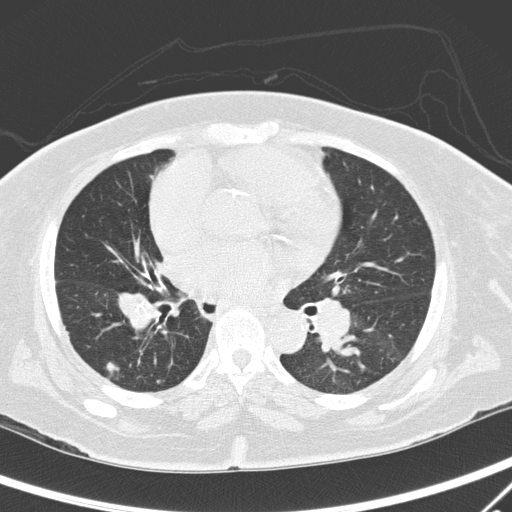
This is axial slice 154 of 295 (slice 1 is the lowest) of a chest CT; the image is 349 mm wide and the slice is 2.00 mm thick. Pulmonary nodule, outlined by one of the four readers. Box on this slice left=103, top=359, right=124, bottom=381, that reader's outline on this slice; longest diameter on this slice 17.8 mm. Ratings by that reader, for the whole nodule: texture 4/5; margin 1/5 (indistinct); sphericity 3/5 (ovoid); calcification absent; internal structure soft tissue; subtlety 5/5; malignancy likelihood 5/5. Scale key (1–5): texture non-solid→solid, margin indistinct→circumscribed, sphericity linear→round, subtlety extremely subtle→obvious, malignancy likelihood highly unlikely→highly suspicious of cancer. Box edges are in pixels from the top-left corner of the image.
Acquired at 120 kVp and reconstructed with the D kernel.